Axial slice 107 of 150 of a chest CT (slice 1 is the lowest), reconstructed with the STANDARD kernel at 120 kVp; 2.50 mm slice thickness and 420 mm image width.
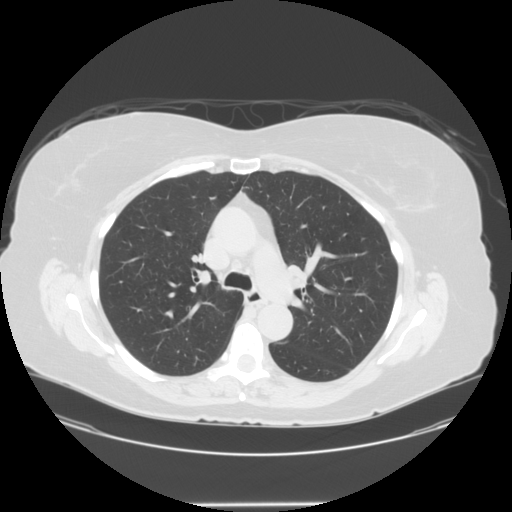
No nodule 3 mm or larger was outlined here by any reader.